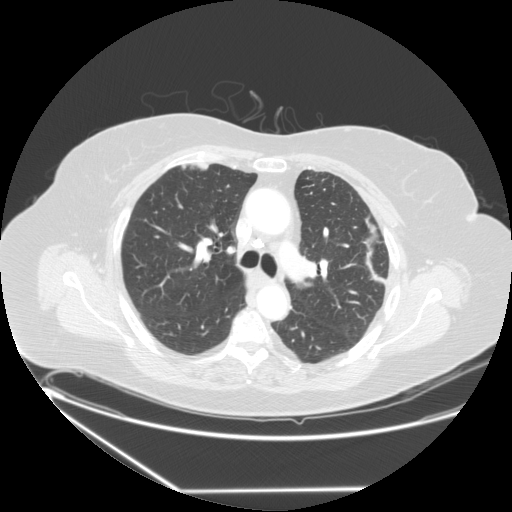
Chest CT, axial plane, 120 kVp, kernel STANDARD. Slice 163/241 from the bottom of the scan; thickness 1.25 mm; image width 421 mm.
The readers outlined no nodule of 3 mm or more on this slice.